Chest CT, axial plane, 135 kVp, kernel FC01. Slice 87/127 from the bottom of the scan; thickness 3.00 mm; image width 384 mm.
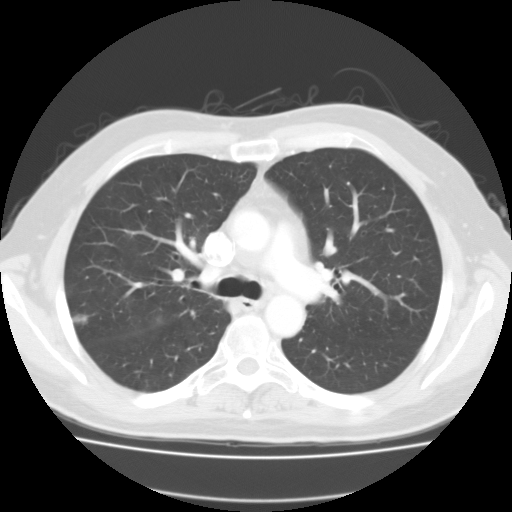
Pulmonary nodule, outlined by all four readers. Box on this slice left=73, top=314, right=90, bottom=325, the union of the readers' outlines on this slice; median longest diameter on this slice 11.3 mm (readers' outlines 10.7–12.8 mm). Median ratings and the readers' spread, for the whole nodule: texture 3.5/5 at the median of four readers, spread 1/5 (non-solid) to 5/5 (solid); median margin 3/5 (readers ranged 2/5 to 3/5); sphericity 3/5 (ovoid) from all four readers; calcification absent from all four readers; internal structure soft tissue from all four readers; median subtlety 4/5 (readers ranged 3–5); median malignancy likelihood 3/5 (readers ranged 2–4). Scale key (1–5): texture non-solid→solid, margin indistinct→circumscribed, sphericity linear→round, subtlety extremely subtle→obvious, malignancy likelihood highly unlikely→highly suspicious of cancer. Box edges are in pixels from the top-left corner of the image.